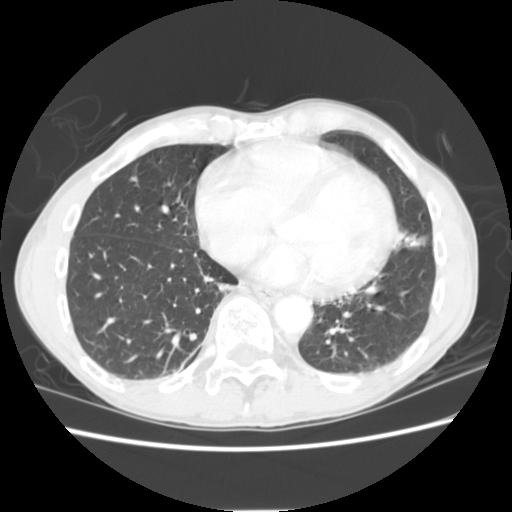
Slice 77/255 of a chest CT, counting up from the lowest; image width 340 mm, slice thickness 2.50 mm. Pulmonary nodule, outlined by one of the four readers. Box on this slice left=128, top=177, right=137, bottom=182, that reader's outline on this slice; longest diameter on this slice 6.8 mm. Ratings by that reader, for the whole nodule: texture 5/5 (solid); margin 5/5 (circumscribed); sphericity 3/5 (ovoid); calcification absent; internal structure soft tissue; subtlety 4/5; malignancy likelihood 2/5. Scale key (1–5): texture non-solid→solid, margin indistinct→circumscribed, sphericity linear→round, subtlety extremely subtle→obvious, malignancy likelihood highly unlikely→highly suspicious of cancer. Box edges are in pixels from the top-left corner of the image.
Scan settings: 120 kVp, STANDARD reconstruction kernel.